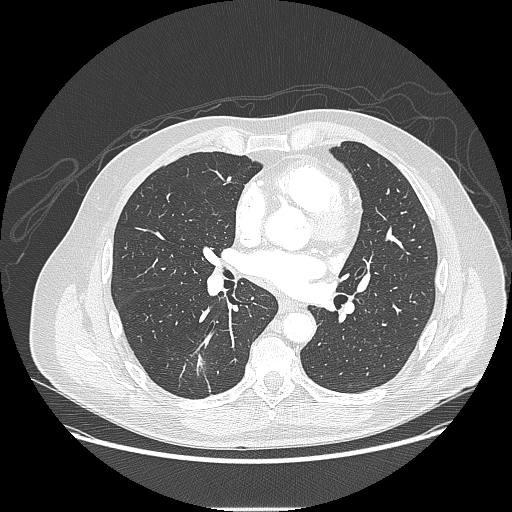
Axial slice 96 of 214 of a chest CT (slice 1 is the lowest), reconstructed with the LUNG kernel at 120 kVp; 1.25 mm slice thickness and 420 mm image width.
Pulmonary nodule, outlined by all four readers, two of them on this slice. Box on this slice left=198, top=357, right=204, bottom=365, the union of the readers' outlines on this slice; longest diameter on this slice 5.3–7.0 mm across the two outlines. The readers' ratings, as ranges where they differ, for the whole nodule: texture from 4/5 to 5/5 (solid) across the four readers; margin from 1/5 (indistinct) to 4/5 across the four readers; sphericity from 2/5 to 3/5 (ovoid) across the four readers; calcification absent from all four readers; internal structure soft tissue from all four readers; subtlety rated between 4 and 5 out of 5 by the four readers; malignancy likelihood from 3/5 to 4/5 across the four readers. Scale key (1–5): texture non-solid→solid, margin indistinct→circumscribed, sphericity linear→round, subtlety extremely subtle→obvious, malignancy likelihood highly unlikely→highly suspicious of cancer. Box edges are in pixels from the top-left corner of the image.